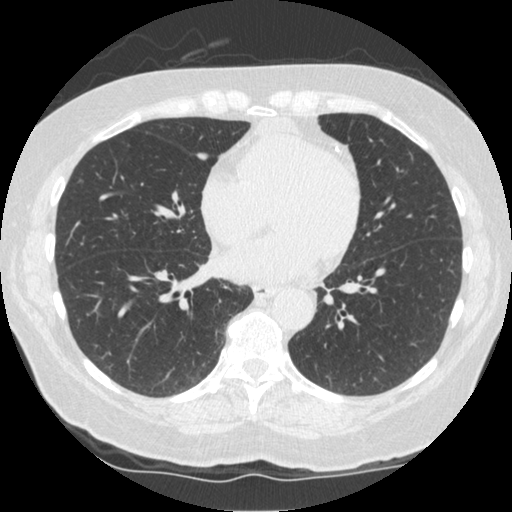
Chest CT, axial plane, 120 kVp, kernel STANDARD. Slice 201/519 from the bottom of the scan; thickness 1.25 mm; image width 330 mm.
Pulmonary nodule outlined by all four readers; box left=195, top=152, right=209, bottom=161 (the union of the readers' outlines on this slice); the four outlines give a longest diameter on this slice between 7.5 and 9.6 mm. The readers' ratings, as ranges where they differ, for the whole nodule: texture 5/5 (solid) from all four readers; margin from 4/5 to 5/5 (circumscribed) across the four readers; sphericity 3/5 (ovoid) from all four readers; calcification absent from all four readers; internal structure soft tissue, all four readers agreeing; subtlety 4–5/5 (the readers disagree); malignancy likelihood 2–4/5 (the readers disagree). Scale key (1–5): texture non-solid→solid, margin indistinct→circumscribed, sphericity linear→round, subtlety extremely subtle→obvious, malignancy likelihood highly unlikely→highly suspicious of cancer. Box edges are in pixels from the top-left corner of the image.